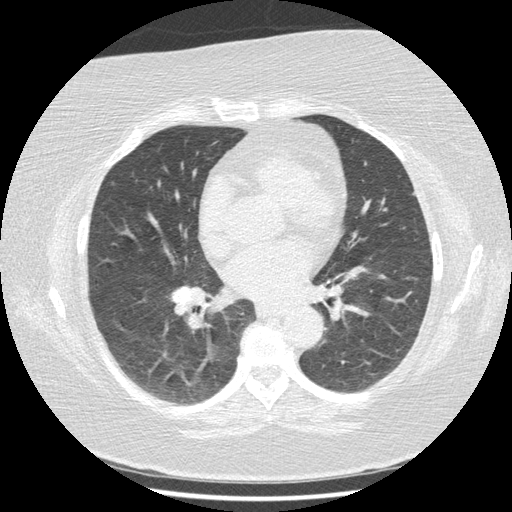
This is axial slice 220 of 417 (slice 1 is the lowest) of a chest CT; the image is 360 mm wide and the slice is 1.25 mm thick. Pulmonary nodule outlined by two of the four readers; box left=111, top=181, right=116, bottom=186 (the union of the readers' outlines on this slice); median longest diameter on this slice 3.8 mm (readers' outlines 3.5–4.1 mm). Median ratings and the readers' spread, for the whole nodule: texture 5/5 (solid), both readers agreeing; margin 5/5 (circumscribed) from both readers; sphericity 4/5 from both readers; calcification absent, both readers agreeing; internal structure soft tissue from both readers; median subtlety 4/5 (readers ranged 3–5); malignancy likelihood 2.5/5 at the median of two readers, spread 2–3. Scale key (1–5): texture non-solid→solid, margin indistinct→circumscribed, sphericity linear→round, subtlety extremely subtle→obvious, malignancy likelihood highly unlikely→highly suspicious of cancer. Box edges are in pixels from the top-left corner of the image.
Acquired at 120 kVp and reconstructed with the STANDARD kernel.